Axial chest CT slice 76 of 241 (counted from the lowest slice); tube voltage 120 kVp, convolution kernel STANDARD; slices 1.25 mm thick, image width 312 mm.
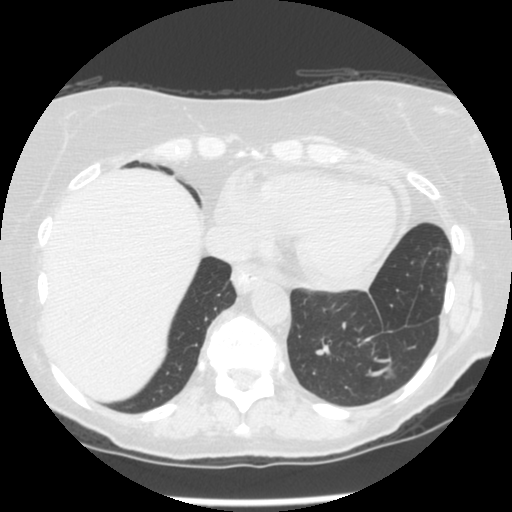
Pulmonary nodule at left=384, top=369, right=397, bottom=379 (box = the union of the readers' outlines on this slice), outlined by all four readers; longest diameter on this slice 5.7–8.1 mm across the four outlines. The readers' ratings, as ranges where they differ, for the whole nodule: texture from 1/5 (non-solid) to 3/5 (part-solid) across the four readers; margin from 2/5 to 4/5 across the four readers; sphericity from 3/5 (ovoid) to 5/5 (round) across the four readers; calcification absent, all four readers agreeing; internal structure soft tissue from all four readers; subtlety rated between 1 and 4 out of 5 by the four readers; malignancy likelihood from 2/5 to 4/5 across the four readers. Scale key (1–5): texture non-solid→solid, margin indistinct→circumscribed, sphericity linear→round, subtlety extremely subtle→obvious, malignancy likelihood highly unlikely→highly suspicious of cancer. Box edges are in pixels from the top-left corner of the image.